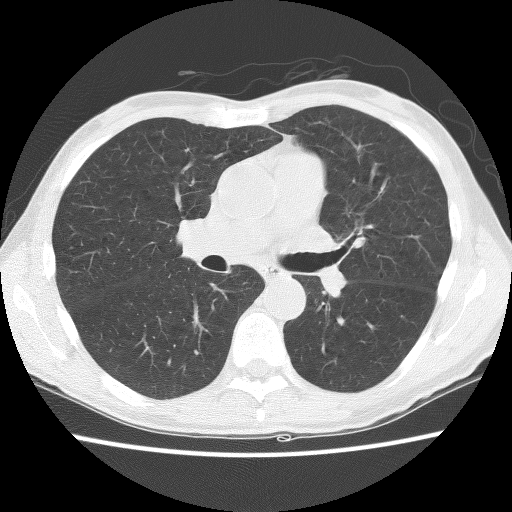
Chest CT, axial plane, 140 kVp, kernel BONE. Slice 74/128 from the bottom of the scan; thickness 2.50 mm; image width 313 mm.
None of the four readers outlined a nodule of 3 mm or more on this slice.